Axial slice 44 of 276 of a chest CT (slice 1 is the lowest), reconstructed with the D kernel at 120 kVp; 1.00 mm slice thickness and 327 mm image width.
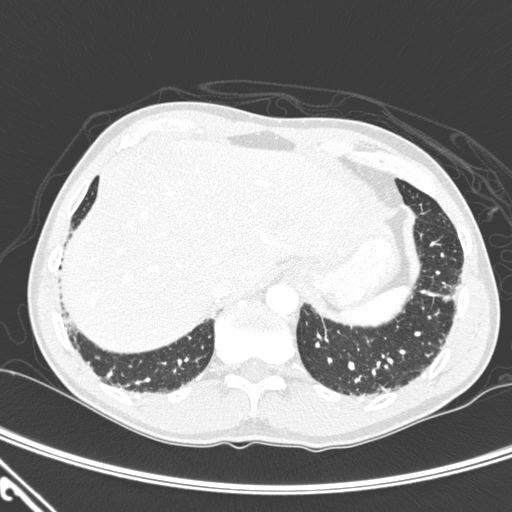
Pulmonary nodule at left=442, top=295, right=451, bottom=303 (box = the union of the readers' outlines on this slice), outlined by two of the four readers; longest diameter on this slice 6.0 mm on average over the two outlines (5.7–6.3 mm). Ratings, by the readers' most common answer with dissent counted, for the whole nodule: texture 5/5 (solid) from both readers; margin split among the readers: 2/5 (one), 3/5 (one); sphericity split among the readers: 2/5 (one), 4/5 (one); calcification absent, both readers agreeing; internal structure soft tissue, both readers agreeing; subtlety split among the readers: 3/5 (one), 5/5 (one); malignancy likelihood 3/5, both readers agreeing. Scale key (1–5): texture non-solid→solid, margin indistinct→circumscribed, sphericity linear→round, subtlety extremely subtle→obvious, malignancy likelihood highly unlikely→highly suspicious of cancer. Box edges are in pixels from the top-left corner of the image.